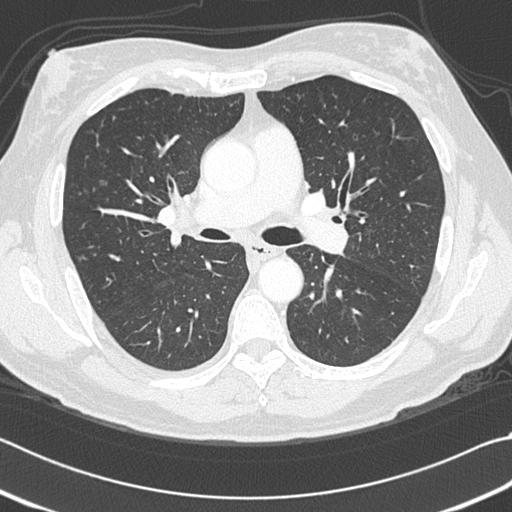
Axial chest CT slice 193 of 312 (counted from the lowest slice); 1.00 mm thick, image width 340 mm. Two pulmonary nodules are outlined on this slice; from the image's left to its right: (1) Pulmonary nodule at left=99, top=180, right=107, bottom=186 (box = that reader's outline on this slice), outlined by one of the four readers; longest diameter on this slice 6.3 mm. Ratings by that reader, for the whole nodule: texture 1/5 (non-solid); margin 3/5; sphericity 4/5; calcification absent; internal structure soft tissue; subtlety 1/5; malignancy likelihood 3/5. (2) Pulmonary nodule, outlined by all four readers. Box on this slice left=112, top=115, right=116, bottom=122, the union of the readers' outlines on this slice; longest diameter on this slice 3.5 mm on average over the four outlines (2.4–4.8 mm). The readers' prevailing ratings and who disagreed, for the whole nodule: texture 5/5 (solid) from all four readers; margin split among the readers: 4/5 (two), 5/5 (circumscribed) (two); sphericity 4/5 by two of four readers; the rest gave 3/5 (ovoid) (one), 5/5 (round) (one); calcification absent from all four readers; internal structure soft tissue, all four readers agreeing; subtlety split among the readers: 3/5 (two), 4/5 (two); malignancy likelihood split among the readers: 2/5 (two), 3/5 (two). Scale key (1–5): texture non-solid→solid, margin indistinct→circumscribed, sphericity linear→round, subtlety extremely subtle→obvious, malignancy likelihood highly unlikely→highly suspicious of cancer. Box edges are in pixels from the top-left corner of the image.
Scan settings: 120 kVp, B45f reconstruction kernel.